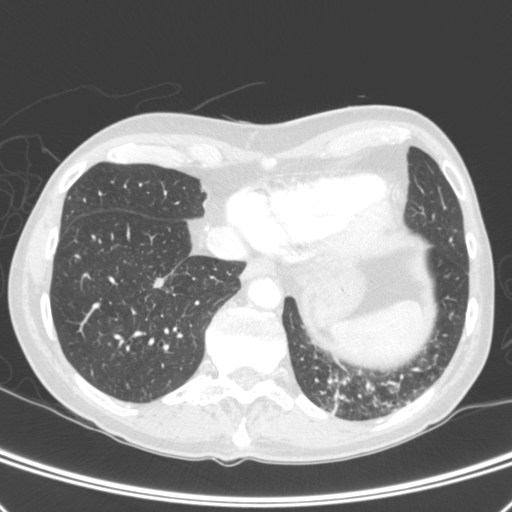
Slice 97/392 of a chest CT, counting up from the lowest; image width 327 mm, slice thickness 1.50 mm. Pulmonary nodule at left=152, top=278, right=165, bottom=288 (box = the union of the readers' outlines on this slice), outlined by three of the four readers; longest diameter on this slice 8.7 mm on average over the three outlines (7.7–10.0 mm). The readers' prevailing ratings and who disagreed, for the whole nodule: texture 5/5 (solid) from all three readers; most readers (two of three) put margin at 5/5 (circumscribed), others 3/5 (one); sphericity 3/5 (ovoid), all three readers agreeing; calcification absent, all three readers agreeing; internal structure soft tissue from all three readers; subtlety 4/5 by two of three readers; the rest gave 5/5 (one); malignancy likelihood 2/5 by two of three readers; the rest gave 4/5 (one). Scale key (1–5): texture non-solid→solid, margin indistinct→circumscribed, sphericity linear→round, subtlety extremely subtle→obvious, malignancy likelihood highly unlikely→highly suspicious of cancer. Box edges are in pixels from the top-left corner of the image.
Tube voltage 120 kVp; convolution kernel C.